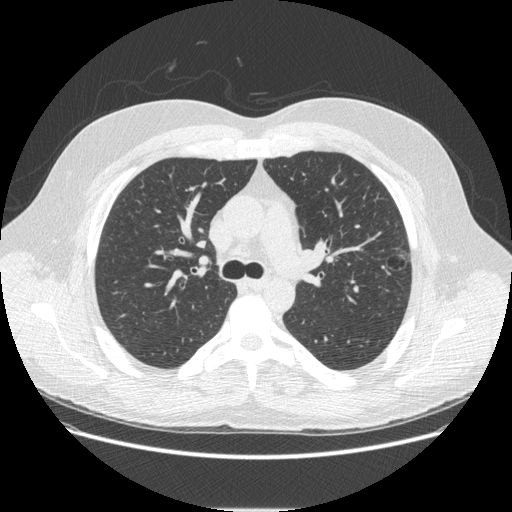
This is axial slice 317 of 497 (slice 1 is the lowest) of a chest CT; the image is 390 mm wide and the slice is 1.25 mm thick. Pulmonary nodule, outlined by all four readers. Box on this slice left=383, top=249, right=410, bottom=273, the union of the readers' outlines on this slice; median longest diameter on this slice 20.9 mm (readers' outlines 20.5–21.6 mm). Ratings, median across the readers with their spread, for the whole nodule: median texture 1/5 (non-solid) (readers ranged 1/5 (non-solid) to 3/5 (part-solid)); margin 3/5 at the median of four readers, spread 2/5 to 4/5; median sphericity 4.5/5 (readers ranged 3/5 (ovoid) to 5/5 (round)); calcification absent from all four readers; internal structure split among the readers: air (two), soft tissue (two); subtlety 4/5 at the median of four readers, spread 1–5; median malignancy likelihood 3/5 (readers ranged 1–5). Scale key (1–5): texture non-solid→solid, margin indistinct→circumscribed, sphericity linear→round, subtlety extremely subtle→obvious, malignancy likelihood highly unlikely→highly suspicious of cancer. Box edges are in pixels from the top-left corner of the image.
Tube voltage 120 kVp; convolution kernel STANDARD.